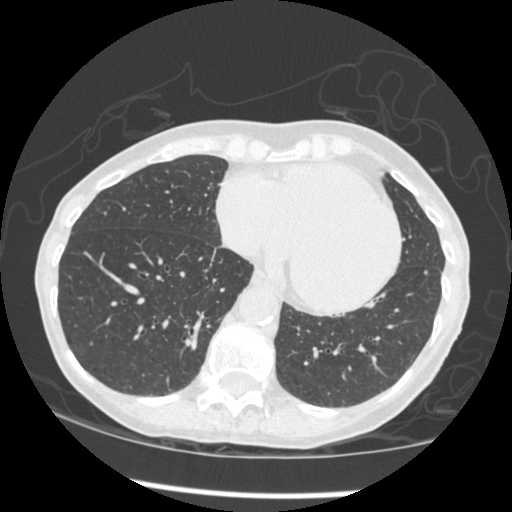
One axial slice (144 of 461, counting up from the lowest) of a chest CT acquired at 120 kVp with the STANDARD kernel; the image is 330 mm wide and the slice is 1.25 mm thick.
Pulmonary nodule, outlined by one of the four readers. Box on this slice left=422, top=270, right=429, bottom=275, that reader's outline on this slice; longest diameter on this slice 5.5 mm. That reader's ratings, for the whole nodule: texture 5/5 (solid); margin 5/5 (circumscribed); sphericity 5/5 (round); calcification absent; internal structure soft tissue; subtlety 3/5; malignancy likelihood 2/5. Scale key (1–5): texture non-solid→solid, margin indistinct→circumscribed, sphericity linear→round, subtlety extremely subtle→obvious, malignancy likelihood highly unlikely→highly suspicious of cancer. Box edges are in pixels from the top-left corner of the image.